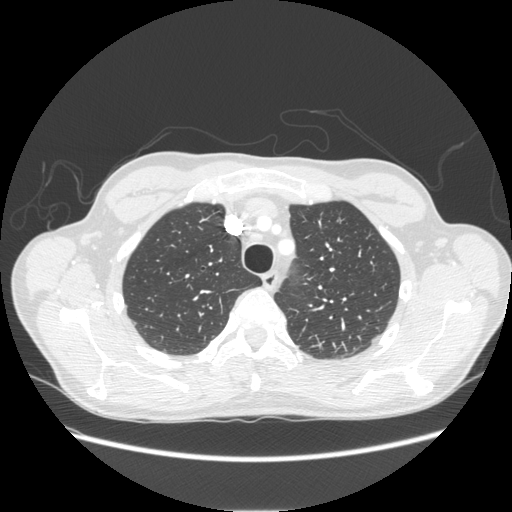
Axial chest CT slice 193 of 253 (counted from the lowest slice); tube voltage 120 kVp, convolution kernel STANDARD; slices 1.25 mm thick, image width 380 mm.
No nodule of 3 mm or larger was outlined by any of the four readers on this slice.